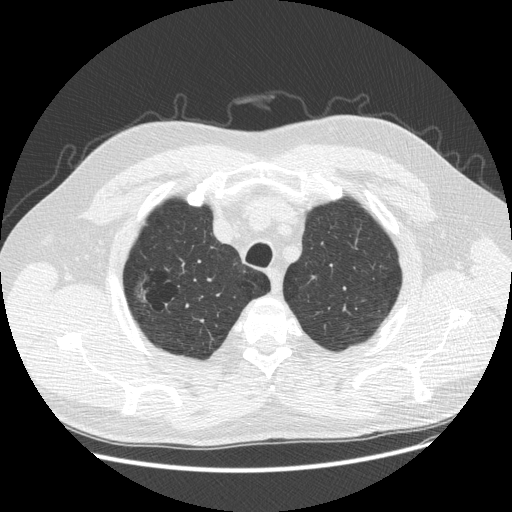
Chest CT, axial plane, 120 kVp, kernel STANDARD. Slice 404/481 from the bottom of the scan; thickness 1.25 mm; image width 380 mm.
Pulmonary nodule outlined by two of the four readers; box left=133, top=284, right=146, bottom=303 (the union of the readers' outlines on this slice); median longest diameter on this slice 10.8 mm (readers' outlines 6.4–15.3 mm). Median ratings and the readers' spread, for the whole nodule: texture 1/5 (non-solid), both readers agreeing; median margin 1.5/5 (readers ranged 1/5 (indistinct) to 2/5); median sphericity 4/5 (readers ranged 3/5 (ovoid) to 5/5 (round)); calcification absent from both readers; internal structure soft tissue, both readers agreeing; subtlety 1.5/5 at the median of two readers, spread 1–2; malignancy likelihood 3/5 at the median of two readers, spread 2–4. Scale key (1–5): texture non-solid→solid, margin indistinct→circumscribed, sphericity linear→round, subtlety extremely subtle→obvious, malignancy likelihood highly unlikely→highly suspicious of cancer. Box edges are in pixels from the top-left corner of the image.